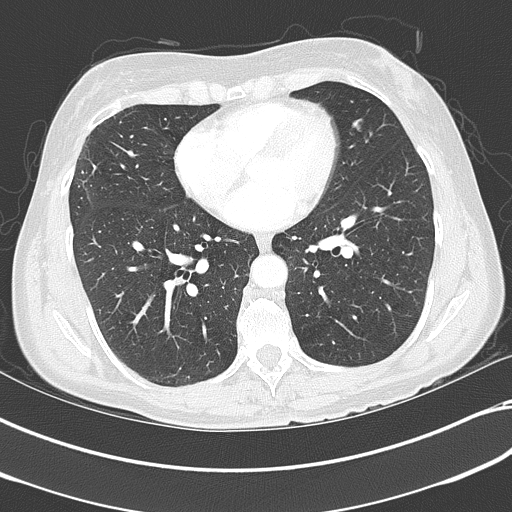
Axial slice 170 of 351 of a chest CT (slice 1 is the lowest), reconstructed with the B70f kernel at 120 kVp; 2.00 mm slice thickness and 329 mm image width.
Pulmonary nodule outlined by all four readers, three of them on this slice; box left=352, top=118, right=363, bottom=131 (the union of the readers' outlines on this slice); longest diameter on this slice 6.8 mm on average over the three outlines (3.7–8.7 mm). The readers' prevailing ratings and who disagreed, for the whole nodule: texture 5/5 (solid) by three of four readers; the rest gave 4/5 (one); margin 4/5 by three of four readers; the rest gave 3/5 (one); sphericity 2/5 by two of four readers; the rest gave 3/5 (ovoid) (one), 4/5 (one); calcification absent from all four readers; internal structure soft tissue from all four readers; subtlety split among the readers: 3/5 (two), 4/5 (two); malignancy likelihood 1/5 by two of four readers; the rest gave 3/5 (one), 4/5 (one). Scale key (1–5): texture non-solid→solid, margin indistinct→circumscribed, sphericity linear→round, subtlety extremely subtle→obvious, malignancy likelihood highly unlikely→highly suspicious of cancer. Box edges are in pixels from the top-left corner of the image.